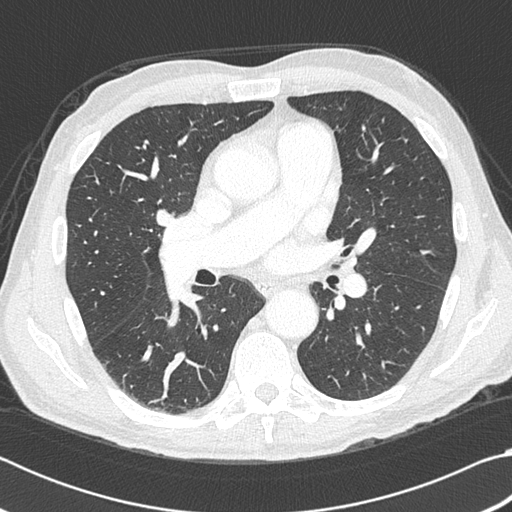
One axial slice (222 of 383, counting up from the lowest) of a chest CT acquired at 120 kVp with the B45f kernel; the image is 340 mm wide and the slice is 1.00 mm thick.
Pulmonary nodule outlined by all four readers, one of them on this slice; box left=362, top=125, right=366, bottom=132 (the one reader's outline on this slice); longest diameter on this slice 5.1 mm. Ratings, by the readers' most common answer with dissent counted, for the whole nodule: texture 5/5 (solid), all four readers agreeing; most readers (three of four) put margin at 5/5 (circumscribed), others 4/5 (one); sphericity 5/5 (round) by two of four readers; the rest gave 3/5 (ovoid) (one), 4/5 (one); calcification absent from all four readers; internal structure soft tissue from all four readers; subtlety 5/5 by three of four readers; the rest gave 4/5 (one); malignancy likelihood 2/5 by two of four readers; the rest gave 3/5 (one), 5/5 (one). Scale key (1–5): texture non-solid→solid, margin indistinct→circumscribed, sphericity linear→round, subtlety extremely subtle→obvious, malignancy likelihood highly unlikely→highly suspicious of cancer. Box edges are in pixels from the top-left corner of the image.